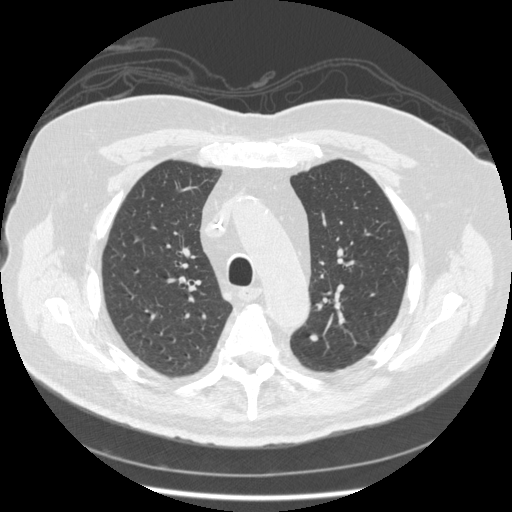
Axial chest CT slice 164 of 238 (counted from the lowest slice); 1.25 mm thick, image width 373 mm. Pulmonary nodule outlined by all four readers; box left=308, top=334, right=319, bottom=342 (the union of the readers' outlines on this slice); longest diameter on this slice 7.2 mm on average over the four outlines (6.5–8.3 mm). Ratings, by the readers' most common answer with dissent counted, for the whole nodule: most readers (three of four) put texture at 5/5 (solid), others 4/5 (one); margin 5/5 (circumscribed), all four readers agreeing; sphericity 5/5 (round) by three of four readers; the rest gave 4/5 (one); calcification absent from all four readers; internal structure soft tissue from all four readers; most readers (three of four) put subtlety at 3/5, others 5/5 (one); malignancy likelihood split among the readers: 2/5 (two), 3/5 (two). Scale key (1–5): texture non-solid→solid, margin indistinct→circumscribed, sphericity linear→round, subtlety extremely subtle→obvious, malignancy likelihood highly unlikely→highly suspicious of cancer. Box edges are in pixels from the top-left corner of the image.
Scan settings: 120 kVp, STANDARD reconstruction kernel.